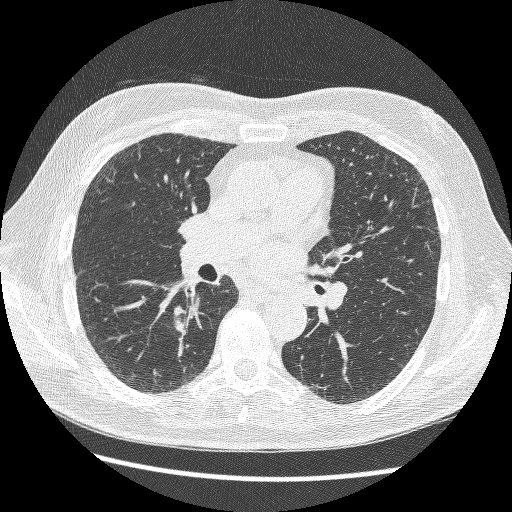
Chest CT, axial plane, 120 kVp, kernel BONE. Slice 151/264 from the bottom of the scan; thickness 1.25 mm; image width 360 mm.
Pulmonary nodule outlined by two of the four readers; box left=174, top=316, right=184, bottom=331 (the union of the readers' outlines on this slice); longest diameter on this slice 10.4 mm on average over the two outlines (9.8–11.0 mm). The readers' prevailing ratings and who disagreed, for the whole nodule: texture split among the readers: 3/5 (part-solid) (one), 4/5 (one); margin 2/5 from both readers; sphericity split among the readers: 2/5 (one), 3/5 (ovoid) (one); calcification absent from both readers; internal structure soft tissue from both readers; subtlety 2/5 from both readers; malignancy likelihood 3/5 from both readers. Scale key (1–5): texture non-solid→solid, margin indistinct→circumscribed, sphericity linear→round, subtlety extremely subtle→obvious, malignancy likelihood highly unlikely→highly suspicious of cancer. Box edges are in pixels from the top-left corner of the image.